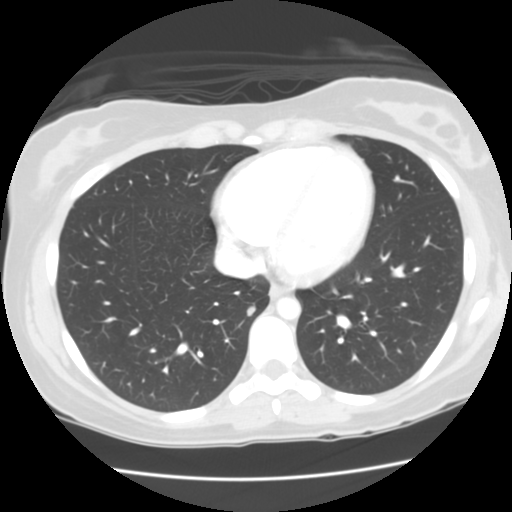
Axial slice 64 of 133 of a chest CT (slice 1 is the lowest), reconstructed with the STANDARD kernel at 120 kVp; 2.50 mm slice thickness and 320 mm image width.
Pulmonary nodule, outlined by all four readers. Box on this slice left=245, top=305, right=256, bottom=316, the union of the readers' outlines on this slice; median longest diameter on this slice 7.8 mm (readers' outlines 6.8–8.0 mm). Median ratings and the readers' spread, for the whole nodule: texture 5/5 (solid) from all four readers; median margin 5/5 (circumscribed) (readers ranged 4/5 to 5/5 (circumscribed)); median sphericity 4/5 (readers ranged 3/5 (ovoid) to 5/5 (round)); calcification absent from all four readers; internal structure soft tissue, all four readers agreeing; subtlety 3/5 at the median of four readers, spread 3–5; malignancy likelihood 2.5/5 at the median of four readers, spread 2–4. Scale key (1–5): texture non-solid→solid, margin indistinct→circumscribed, sphericity linear→round, subtlety extremely subtle→obvious, malignancy likelihood highly unlikely→highly suspicious of cancer. Box edges are in pixels from the top-left corner of the image.